One axial slice (432 of 497, counting up from the lowest) of a chest CT acquired at 120 kVp with the STANDARD kernel; the image is 360 mm wide and the slice is 1.25 mm thick.
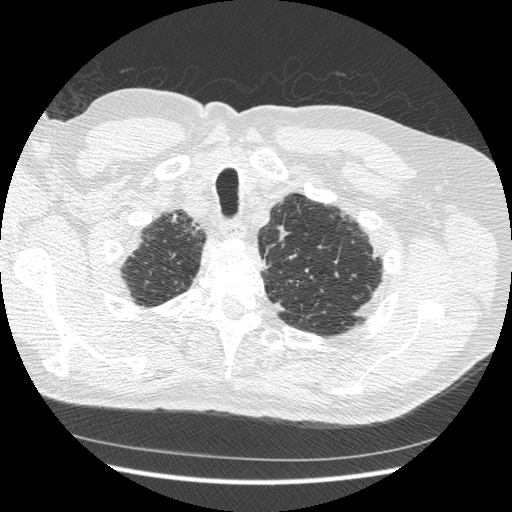
Pulmonary nodule outlined by one of the four readers; box left=279, top=231, right=290, bottom=239 (that reader's outline on this slice); longest diameter on this slice 9.6 mm. That reader's ratings, for the whole nodule: texture 5/5 (solid); margin 5/5 (circumscribed); sphericity 2/5; calcification absent; internal structure soft tissue; subtlety 3/5; malignancy likelihood 2/5. Scale key (1–5): texture non-solid→solid, margin indistinct→circumscribed, sphericity linear→round, subtlety extremely subtle→obvious, malignancy likelihood highly unlikely→highly suspicious of cancer. Box edges are in pixels from the top-left corner of the image.